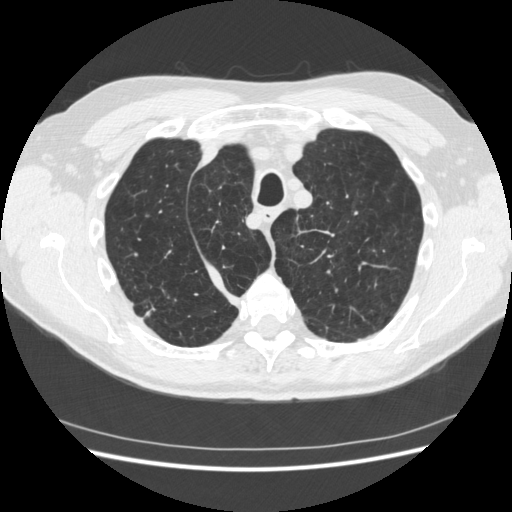
One axial slice (369 of 481, counting up from the lowest) of a chest CT acquired at 120 kVp with the STANDARD kernel; the image is 360 mm wide and the slice is 1.25 mm thick.
Pulmonary nodule, outlined by all four readers, three of them on this slice. Box on this slice left=134, top=297, right=156, bottom=320, the union of the readers' outlines on this slice; longest diameter on this slice 11.2 mm on average over the three outlines (5.5–16.9 mm). Ratings, by the readers' most common answer with dissent counted, for the whole nodule: texture 5/5 (solid) by three of four readers; the rest gave 4/5 (one); margin split among the readers: 1/5 (indistinct) (one), 2/5 (one), 3/5 (one), 4/5 (one); sphericity split among the readers: 2/5 (one), 3/5 (ovoid) (one), 4/5 (one), 5/5 (round) (one); calcification absent, all four readers agreeing; internal structure soft tissue, all four readers agreeing; subtlety 5/5 from all four readers; malignancy likelihood 5/5 by three of four readers; the rest gave 4/5 (one). Scale key (1–5): texture non-solid→solid, margin indistinct→circumscribed, sphericity linear→round, subtlety extremely subtle→obvious, malignancy likelihood highly unlikely→highly suspicious of cancer. Box edges are in pixels from the top-left corner of the image.